Axial slice 191 of 250 of a chest CT (slice 1 is the lowest), reconstructed with the BONE kernel at 120 kVp; 1.25 mm slice thickness and 335 mm image width.
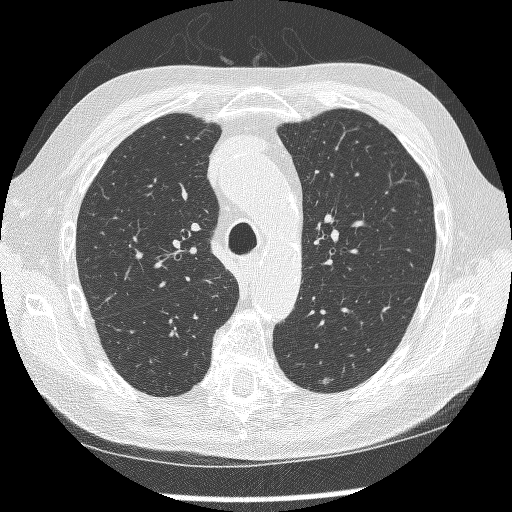
Pulmonary nodule at left=323, top=377, right=330, bottom=382 (box = that reader's outline on this slice), outlined by one of the four readers; longest diameter on this slice 5.3 mm. That reader's ratings, for the whole nodule: texture 4/5; margin 3/5; sphericity 2/5; calcification absent; internal structure soft tissue; subtlety 2/5; malignancy likelihood 3/5. Scale key (1–5): texture non-solid→solid, margin indistinct→circumscribed, sphericity linear→round, subtlety extremely subtle→obvious, malignancy likelihood highly unlikely→highly suspicious of cancer. Box edges are in pixels from the top-left corner of the image.